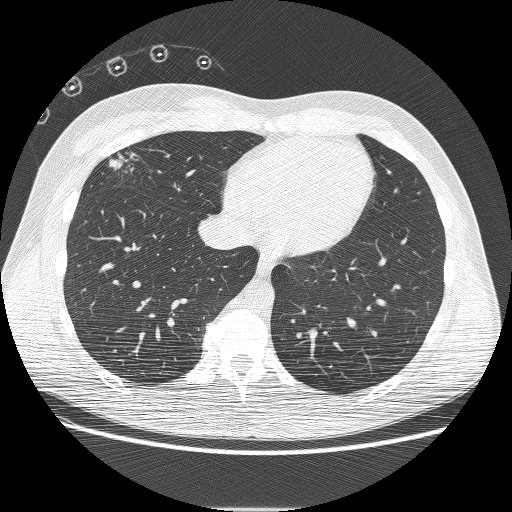
Axial chest CT slice 69 of 230 (counted from the lowest slice); 1.25 mm thick, image width 375 mm. Pulmonary nodule outlined by all four readers; box left=108, top=151, right=133, bottom=173 (the union of the readers' outlines on this slice); the four outlines give a longest diameter on this slice between 10.7 and 19.0 mm. The readers' ratings, as ranges where they differ, for the whole nodule: texture 5/5 (solid) from all four readers; margin from 3/5 to 5/5 (circumscribed) across the four readers; sphericity from 3/5 (ovoid) to 4/5 across the four readers; calcification absent, all four readers agreeing; internal structure soft tissue, all four readers agreeing; subtlety 5/5 from all four readers; malignancy likelihood rated between 4 and 5 out of 5 by the four readers. Scale key (1–5): texture non-solid→solid, margin indistinct→circumscribed, sphericity linear→round, subtlety extremely subtle→obvious, malignancy likelihood highly unlikely→highly suspicious of cancer. Box edges are in pixels from the top-left corner of the image.
Tube voltage 120 kVp; convolution kernel BONE.